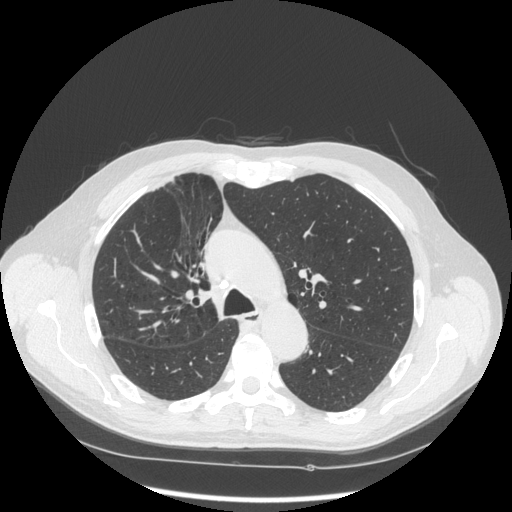
Chest CT, axial plane, 120 kVp, kernel STANDARD. Slice 186/297 from the bottom of the scan; thickness 1.25 mm; image width 403 mm.
This slice carries no reader outline of a nodule 3 mm or larger.